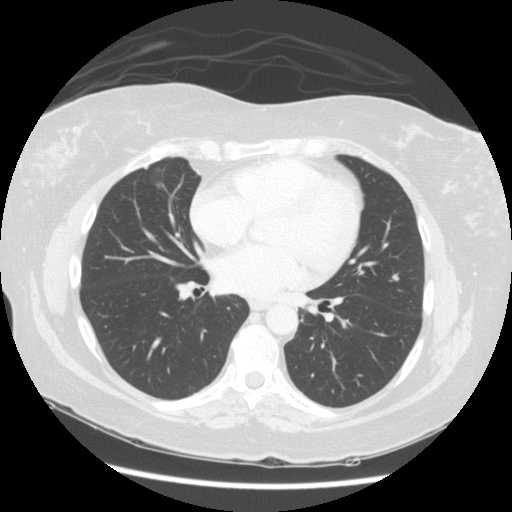
Axial chest CT slice 62 of 123 (counted from the lowest slice); tube voltage 140 kVp, convolution kernel STANDARD; slices 2.50 mm thick, image width 360 mm.
Pulmonary nodule, outlined by one of the four readers. Box on this slice left=156, top=183, right=160, bottom=188, that reader's outline on this slice; longest diameter on this slice 4.1 mm. That reader's ratings, for the whole nodule: texture 2/5; margin 2/5; sphericity 4/5; calcification absent; internal structure soft tissue; subtlety 2/5; malignancy likelihood 2/5. Scale key (1–5): texture non-solid→solid, margin indistinct→circumscribed, sphericity linear→round, subtlety extremely subtle→obvious, malignancy likelihood highly unlikely→highly suspicious of cancer. Box edges are in pixels from the top-left corner of the image.